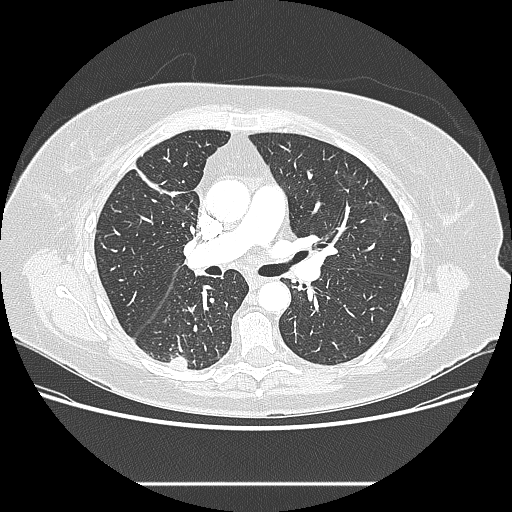
Slice 140/238 of a chest CT, counting up from the lowest; image width 380 mm, slice thickness 1.25 mm. Pulmonary nodule outlined by all four readers; box left=170, top=356, right=188, bottom=370 (the union of the readers' outlines on this slice); longest diameter on this slice 13.9 mm on average over the four outlines (13.0–14.6 mm). Ratings, by the readers' most common answer with dissent counted, for the whole nodule: texture 5/5 (solid), all four readers agreeing; most readers (three of four) put margin at 5/5 (circumscribed), others 4/5 (one); most readers (three of four) put sphericity at 5/5 (round), others 3/5 (ovoid) (one); calcification absent, all four readers agreeing; internal structure soft tissue, all four readers agreeing; subtlety 5/5 by two of four readers; the rest gave 3/5 (one), 4/5 (one); malignancy likelihood 3/5 by two of four readers; the rest gave 2/5 (one), 4/5 (one). Scale key (1–5): texture non-solid→solid, margin indistinct→circumscribed, sphericity linear→round, subtlety extremely subtle→obvious, malignancy likelihood highly unlikely→highly suspicious of cancer. Box edges are in pixels from the top-left corner of the image.
Acquired at 120 kVp and reconstructed with the LUNG kernel.